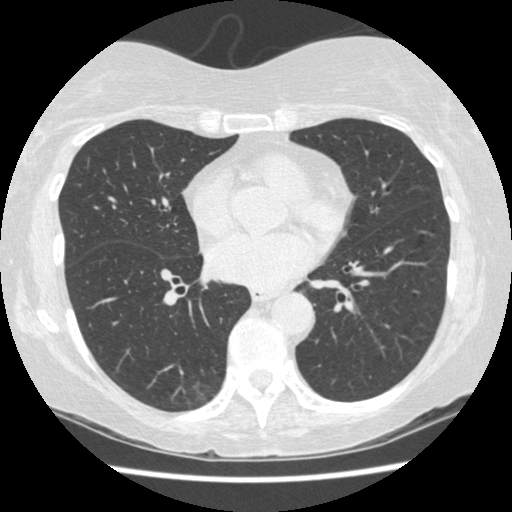
Axial chest CT slice 183 of 458 (counted from the lowest slice); tube voltage 120 kVp, convolution kernel STANDARD; slices 1.25 mm thick, image width 320 mm.
No nodule of 3 mm or larger was outlined by any of the four readers on this slice.